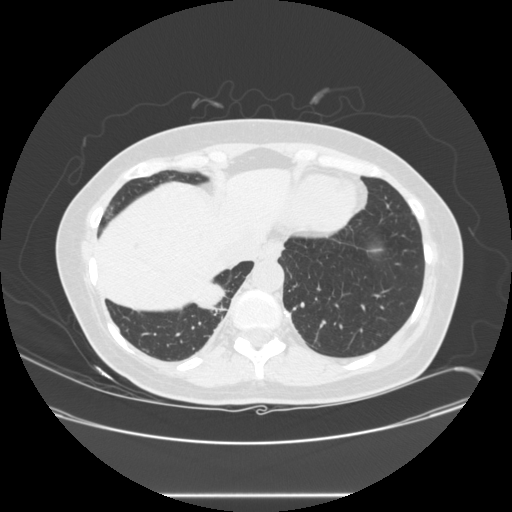
Chest CT, axial plane, 120 kVp, kernel STANDARD. Slice 85/257 from the bottom of the scan; thickness 1.25 mm; image width 400 mm.
Pulmonary nodule at left=189, top=280, right=226, bottom=310 (box = the union of the readers' outlines on this slice), outlined by three of the four readers; longest diameter on this slice 26.1 mm on average over the three outlines (22.8–30.6 mm). Ratings, by the readers' most common answer with dissent counted, for the whole nodule: texture 5/5 (solid) from all three readers; margin 5/5 (circumscribed), all three readers agreeing; sphericity 4/5, all three readers agreeing; calcification absent from all three readers; internal structure soft tissue from all three readers; subtlety 5/5 from all three readers; malignancy likelihood split among the readers: 2/5 (one), 4/5 (one), 5/5 (one). Scale key (1–5): texture non-solid→solid, margin indistinct→circumscribed, sphericity linear→round, subtlety extremely subtle→obvious, malignancy likelihood highly unlikely→highly suspicious of cancer. Box edges are in pixels from the top-left corner of the image.